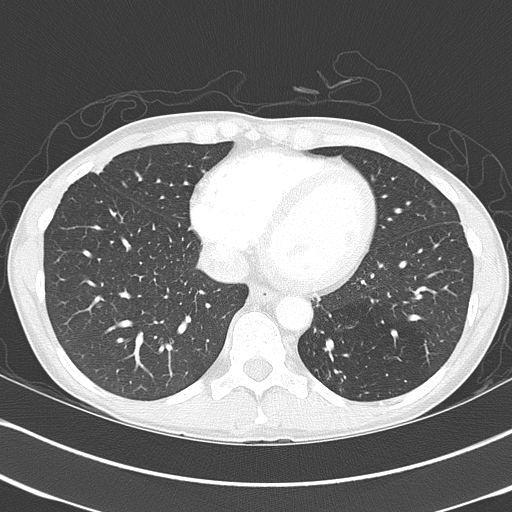
Chest CT, axial plane, 120 kVp, kernel B70f. Slice 151/368 from the bottom of the scan; thickness 2.00 mm; image width 319 mm.
Pulmonary nodule, outlined by all four readers, one of them on this slice. Box on this slice left=92, top=158, right=112, bottom=173, the one reader's outline on this slice; longest diameter on this slice 14.2 mm. Ratings, median across the readers with their spread, for the whole nodule: texture 5/5 (solid) from all four readers; margin 4/5 at the median of four readers, spread 2/5 to 5/5 (circumscribed); median sphericity 3/5 (ovoid) (readers ranged 2/5 to 3/5 (ovoid)); calcification split among the readers: laminated calcification (one), absent (one), popcorn calcification (one), non-central calcification (one); internal structure soft tissue from all four readers; subtlety 5/5 from all four readers; median malignancy likelihood 3/5 (readers ranged 1–5). Scale key (1–5): texture non-solid→solid, margin indistinct→circumscribed, sphericity linear→round, subtlety extremely subtle→obvious, malignancy likelihood highly unlikely→highly suspicious of cancer. Box edges are in pixels from the top-left corner of the image.